Axial slice 177 of 265 of a chest CT (slice 1 is the lowest), reconstructed with the BONE kernel at 120 kVp; 1.25 mm slice thickness and 340 mm image width.
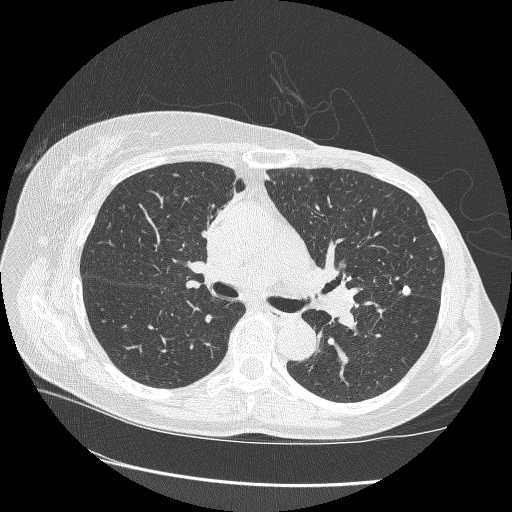
Pulmonary nodule at left=402, top=285, right=411, bottom=296 (box = the union of the readers' outlines on this slice), outlined by all four readers; the four outlines give a longest diameter on this slice between 6.9 and 8.3 mm. Ratings across the readers, for the whole nodule: texture 5/5 (solid), all four readers agreeing; margin from 4/5 to 5/5 (circumscribed) across the four readers; sphericity from 3/5 (ovoid) to 5/5 (round) across the four readers; calcification: solid calcification (three), absent (one); internal structure soft tissue from all four readers; subtlety rated between 4 and 5 out of 5 by the four readers; malignancy likelihood rated between 1 and 4 out of 5 by the four readers. Scale key (1–5): texture non-solid→solid, margin indistinct→circumscribed, sphericity linear→round, subtlety extremely subtle→obvious, malignancy likelihood highly unlikely→highly suspicious of cancer. Box edges are in pixels from the top-left corner of the image.